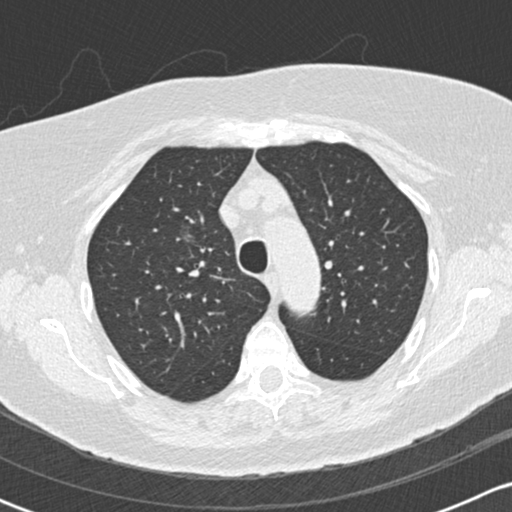
Slice 129/172 of a chest CT, counting up from the lowest; image width 310 mm, slice thickness 2.00 mm. Pulmonary nodule, outlined by one of the four readers. Box on this slice left=180, top=231, right=194, bottom=241, that reader's outline on this slice; longest diameter on this slice 9.9 mm. Ratings by that reader, for the whole nodule: texture 1/5 (non-solid); margin 1/5 (indistinct); sphericity 2/5; calcification absent; internal structure soft tissue; subtlety 1/5; malignancy likelihood 4/5. Scale key (1–5): texture non-solid→solid, margin indistinct→circumscribed, sphericity linear→round, subtlety extremely subtle→obvious, malignancy likelihood highly unlikely→highly suspicious of cancer. Box edges are in pixels from the top-left corner of the image.
Scan settings: 120 kVp, B30f reconstruction kernel.